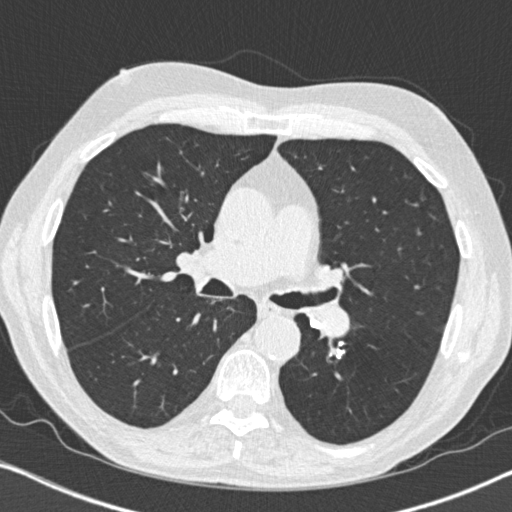
Axial chest CT slice 465 of 764 (counted from the lowest slice); 1.00 mm thick, image width 331 mm. Pulmonary nodule, outlined by one of the four readers. Box on this slice left=336, top=349, right=345, bottom=359, that reader's outline on this slice; longest diameter on this slice 6.7 mm. Ratings by that reader, for the whole nodule: texture 5/5 (solid); margin 5/5 (circumscribed); sphericity 3/5 (ovoid); calcification solid calcification; internal structure soft tissue; subtlety 5/5; malignancy likelihood 1/5. Scale key (1–5): texture non-solid→solid, margin indistinct→circumscribed, sphericity linear→round, subtlety extremely subtle→obvious, malignancy likelihood highly unlikely→highly suspicious of cancer. Box edges are in pixels from the top-left corner of the image.
Tube voltage 120 kVp; convolution kernel B31f.